Chest CT, axial plane, 120 kVp, kernel C. Slice 272/392 from the bottom of the scan; thickness 1.50 mm; image width 327 mm.
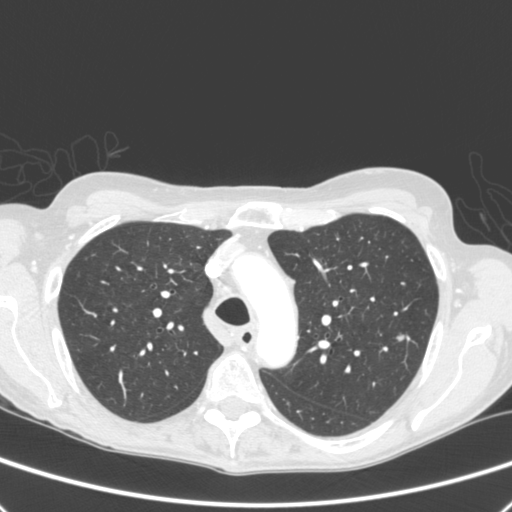
Pulmonary nodule at left=395, top=333, right=404, bottom=341 (box = the union of the readers' outlines on this slice), outlined by all four readers; longest diameter on this slice 5.8 mm on average over the four outlines (5.4–6.4 mm). Ratings, by the readers' most common answer with dissent counted, for the whole nodule: texture 5/5 (solid) from all four readers; margin split among the readers: 4/5 (two), 5/5 (circumscribed) (two); sphericity split among the readers: 4/5 (two), 5/5 (round) (two); calcification absent, all four readers agreeing; internal structure soft tissue, all four readers agreeing; subtlety 5/5 by two of four readers; the rest gave 2/5 (one), 4/5 (one); malignancy likelihood split among the readers: 2/5 (two), 4/5 (two). Scale key (1–5): texture non-solid→solid, margin indistinct→circumscribed, sphericity linear→round, subtlety extremely subtle→obvious, malignancy likelihood highly unlikely→highly suspicious of cancer. Box edges are in pixels from the top-left corner of the image.